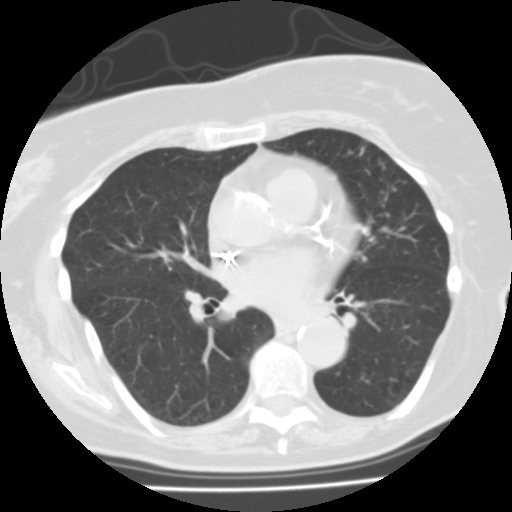
Axial chest CT slice 68 of 122 (counted from the lowest slice); tube voltage 135 kVp, convolution kernel FC01; slices 3.00 mm thick, image width 300 mm.
Pulmonary nodule outlined by one of the four readers; box left=354, top=224, right=360, bottom=229 (that reader's outline on this slice); longest diameter on this slice 4.1 mm. Ratings by that reader, for the whole nodule: texture 5/5 (solid); margin 5/5 (circumscribed); sphericity 4/5; calcification absent; internal structure soft tissue; subtlety 4/5; malignancy likelihood 1/5. Scale key (1–5): texture non-solid→solid, margin indistinct→circumscribed, sphericity linear→round, subtlety extremely subtle→obvious, malignancy likelihood highly unlikely→highly suspicious of cancer. Box edges are in pixels from the top-left corner of the image.